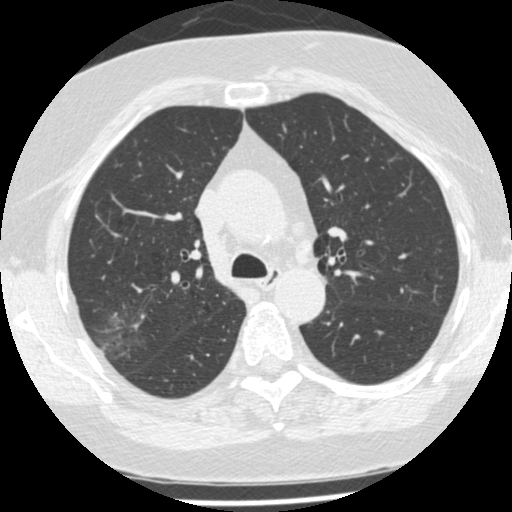
Slice 339/487 of a chest CT, counting up from the lowest; image width 300 mm, slice thickness 1.25 mm. Pulmonary nodule outlined by two of the four readers, one of them on this slice; box left=100, top=337, right=116, bottom=358 (the one reader's outline on this slice); longest diameter on this slice 13.2 mm. Median ratings and the readers' spread, for the whole nodule: texture 3/5 (part-solid), both readers agreeing; margin 1.5/5 at the median of two readers, spread 1/5 (indistinct) to 2/5; sphericity 4/5, both readers agreeing; calcification absent, both readers agreeing; internal structure soft tissue, both readers agreeing; subtlety 4/5, both readers agreeing; median malignancy likelihood 3.5/5 (readers ranged 3–4). Scale key (1–5): texture non-solid→solid, margin indistinct→circumscribed, sphericity linear→round, subtlety extremely subtle→obvious, malignancy likelihood highly unlikely→highly suspicious of cancer. Box edges are in pixels from the top-left corner of the image.
Scan settings: 120 kVp, STANDARD reconstruction kernel.